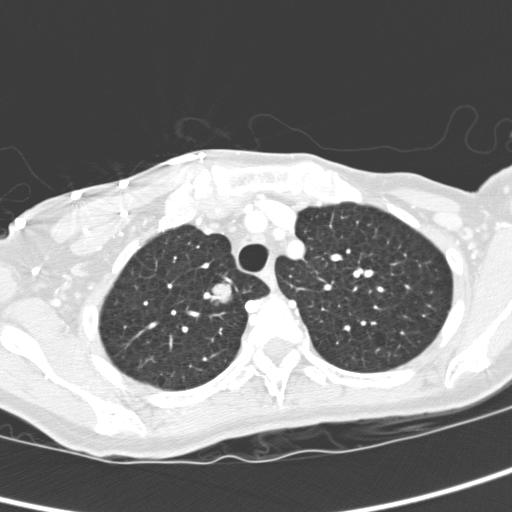
Axial chest CT slice 260 of 321 (counted from the lowest slice); tube voltage 120 kVp, convolution kernel D; slices 2.00 mm thick, image width 285 mm.
Pulmonary nodule outlined by all four readers; box left=210, top=282, right=233, bottom=306 (the union of the readers' outlines on this slice); median longest diameter on this slice 13.7 mm (readers' outlines 12.4–15.8 mm). Ratings, median across the readers with their spread, for the whole nodule: texture 5/5 (solid) from all four readers; margin 5/5 (circumscribed) at the median of four readers, spread 4/5 to 5/5 (circumscribed); sphericity 5/5 (round) at the median of four readers, spread 4/5 to 5/5 (round); calcification absent, all four readers agreeing; internal structure soft tissue, all four readers agreeing; subtlety 5/5 from all four readers; malignancy likelihood 4.5/5 at the median of four readers, spread 3–5. Scale key (1–5): texture non-solid→solid, margin indistinct→circumscribed, sphericity linear→round, subtlety extremely subtle→obvious, malignancy likelihood highly unlikely→highly suspicious of cancer. Box edges are in pixels from the top-left corner of the image.